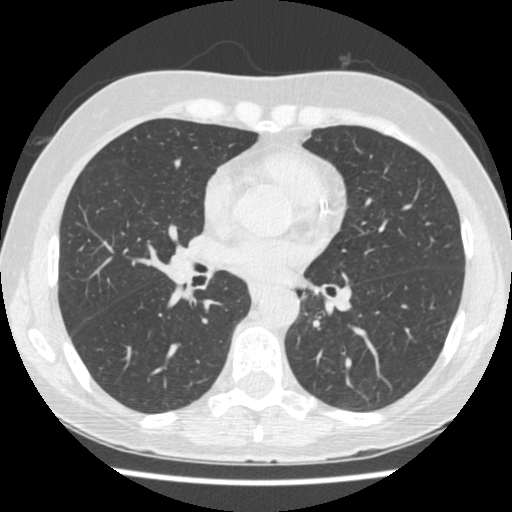
Axial slice 238 of 481 of a chest CT (slice 1 is the lowest), reconstructed with the STANDARD kernel at 120 kVp; 1.25 mm slice thickness and 310 mm image width.
This slice carries no reader outline of a nodule 3 mm or larger.